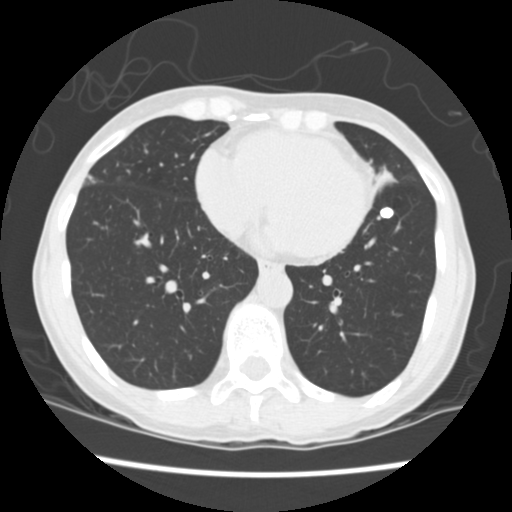
One axial slice (60 of 163, counting up from the lowest) of a chest CT acquired at 120 kVp with the STANDARD kernel; the image is 300 mm wide and the slice is 2.50 mm thick.
Pulmonary nodule outlined by all four readers; box left=377, top=206, right=395, bottom=220 (the union of the readers' outlines on this slice); the four outlines give a longest diameter on this slice between 8.4 and 10.8 mm. Ratings across the readers, for the whole nodule: texture 5/5 (solid) from all four readers; margin from 4/5 to 5/5 (circumscribed) across the four readers; sphericity from 3/5 (ovoid) to 4/5 across the four readers; calcification: solid calcification (three), absent (one); internal structure soft tissue, all four readers agreeing; subtlety from 4/5 to 5/5 across the four readers; malignancy likelihood rated between 1 and 4 out of 5 by the four readers. Scale key (1–5): texture non-solid→solid, margin indistinct→circumscribed, sphericity linear→round, subtlety extremely subtle→obvious, malignancy likelihood highly unlikely→highly suspicious of cancer. Box edges are in pixels from the top-left corner of the image.